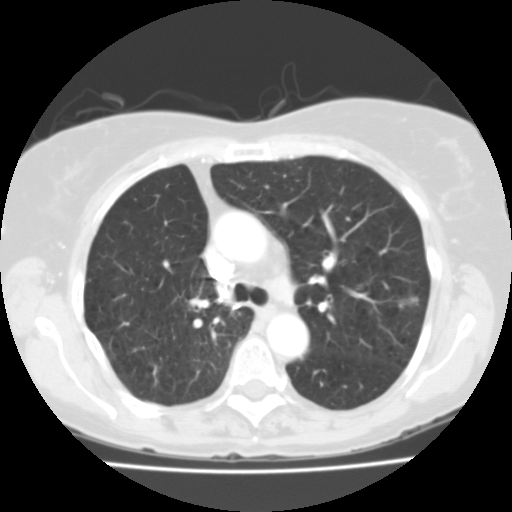
Axial slice 71 of 112 of a chest CT (slice 1 is the lowest), reconstructed with the FC01 kernel at 135 kVp; 3.00 mm slice thickness and 314 mm image width.
Pulmonary nodule, outlined by all four readers. Box on this slice left=396, top=296, right=419, bottom=308, the union of the readers' outlines on this slice; the four outlines give a longest diameter on this slice between 4.9 and 13.7 mm. The readers' ratings, as ranges where they differ, for the whole nodule: texture from 4/5 to 5/5 (solid) across the four readers; margin from 2/5 to 3/5 across the four readers; sphericity from 3/5 (ovoid) to 4/5 across the four readers; calcification absent, all four readers agreeing; internal structure soft tissue from all four readers; subtlety 4–5/5 (the readers disagree); malignancy likelihood 3–5/5 (the readers disagree). Scale key (1–5): texture non-solid→solid, margin indistinct→circumscribed, sphericity linear→round, subtlety extremely subtle→obvious, malignancy likelihood highly unlikely→highly suspicious of cancer. Box edges are in pixels from the top-left corner of the image.